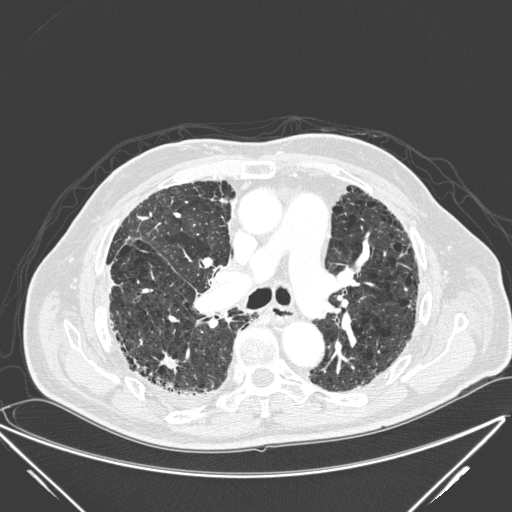
Axial chest CT slice 143 of 278 (counted from the lowest slice); tube voltage 120 kVp, convolution kernel D; slices 1.00 mm thick, image width 416 mm.
Pulmonary nodule outlined by all four readers; box left=157, top=349, right=180, bottom=375 (the union of the readers' outlines on this slice); longest diameter on this slice 19.5 mm on average over the four outlines (15.0–25.2 mm). Ratings, by the readers' most common answer with dissent counted, for the whole nodule: texture 5/5 (solid), all four readers agreeing; margin split among the readers: 1/5 (indistinct) (one), 2/5 (one), 3/5 (one), 5/5 (circumscribed) (one); most readers (three of four) put sphericity at 2/5, others 5/5 (round) (one); calcification absent, all four readers agreeing; internal structure soft tissue, all four readers agreeing; subtlety split among the readers: 4/5 (two), 5/5 (two); malignancy likelihood 5/5 by two of four readers; the rest gave 3/5 (one), 4/5 (one). Scale key (1–5): texture non-solid→solid, margin indistinct→circumscribed, sphericity linear→round, subtlety extremely subtle→obvious, malignancy likelihood highly unlikely→highly suspicious of cancer. Box edges are in pixels from the top-left corner of the image.